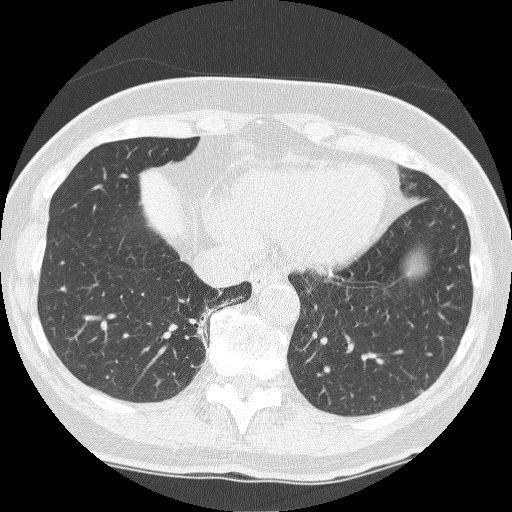
Axial chest CT slice 71 of 250 (counted from the lowest slice); 1.25 mm thick, image width 300 mm. Pulmonary nodule, outlined by three of the four readers, two of them on this slice. Box on this slice left=417, top=388, right=425, bottom=395, the union of the readers' outlines on this slice; longest diameter on this slice 4.9 mm on average over the two outlines (4.5–5.2 mm). The readers' prevailing ratings and who disagreed, for the whole nodule: most readers (two of three) put texture at 5/5 (solid), others 4/5 (one); margin 4/5 by two of three readers; the rest gave 5/5 (circumscribed) (one); sphericity 3/5 (ovoid) by two of three readers; the rest gave 4/5 (one); calcification absent from all three readers; internal structure soft tissue from all three readers; most readers (two of three) put subtlety at 5/5, others 4/5 (one); malignancy likelihood 4/5 by two of three readers; the rest gave 3/5 (one). Scale key (1–5): texture non-solid→solid, margin indistinct→circumscribed, sphericity linear→round, subtlety extremely subtle→obvious, malignancy likelihood highly unlikely→highly suspicious of cancer. Box edges are in pixels from the top-left corner of the image.
Tube voltage 120 kVp; convolution kernel BONE.